Axial slice 194 of 383 of a chest CT (slice 1 is the lowest), reconstructed with the B45f kernel at 120 kVp; 1.00 mm slice thickness and 340 mm image width.
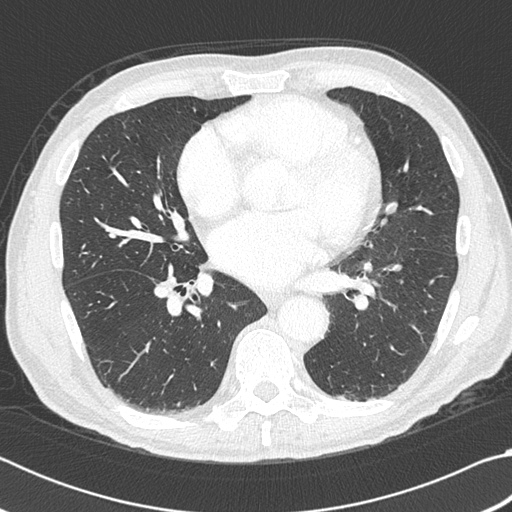
Pulmonary nodule at left=192, top=107, right=196, bottom=115 (box = the one reader's outline on this slice), outlined by all four readers, one of them on this slice; longest diameter on this slice 5.9 mm. Ratings across the readers, for the whole nodule: texture 5/5 (solid), all four readers agreeing; margin 5/5 (circumscribed) from all four readers; sphericity from 3/5 (ovoid) to 5/5 (round) across the four readers; calcification: absent (three), solid calcification (one); internal structure soft tissue from all four readers; subtlety from 4/5 to 5/5 across the four readers; malignancy likelihood from 1/5 to 4/5 across the four readers. Scale key (1–5): texture non-solid→solid, margin indistinct→circumscribed, sphericity linear→round, subtlety extremely subtle→obvious, malignancy likelihood highly unlikely→highly suspicious of cancer. Box edges are in pixels from the top-left corner of the image.